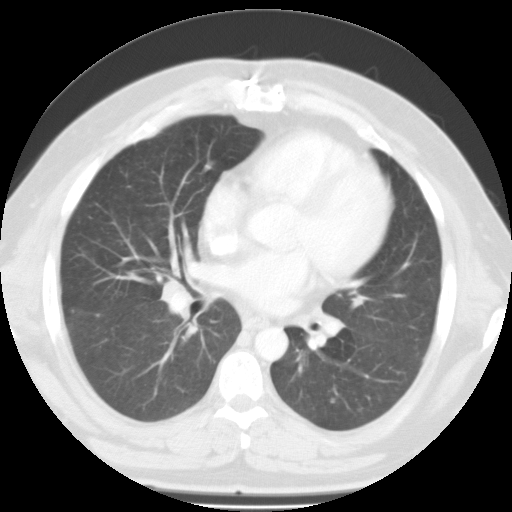
Axial chest CT slice 56 of 99 (counted from the lowest slice); 3.00 mm thick, image width 357 mm. Pulmonary nodule, outlined by one of the four readers. Box on this slice left=331, top=398, right=335, bottom=403, that reader's outline on this slice; longest diameter on this slice 4.5 mm. That reader's ratings, for the whole nodule: texture 3/5 (part-solid); margin 3/5; sphericity 3/5 (ovoid); calcification absent; internal structure soft tissue; subtlety 3/5; malignancy likelihood 3/5. Scale key (1–5): texture non-solid→solid, margin indistinct→circumscribed, sphericity linear→round, subtlety extremely subtle→obvious, malignancy likelihood highly unlikely→highly suspicious of cancer. Box edges are in pixels from the top-left corner of the image.
Tube voltage 135 kVp; convolution kernel FC01.